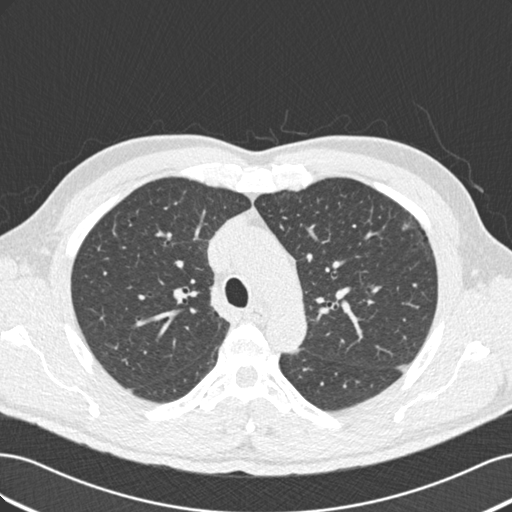
Axial chest CT slice 130 of 187 (counted from the lowest slice); tube voltage 120 kVp, convolution kernel B30f; slices 2.00 mm thick, image width 360 mm.
Pulmonary nodule at left=402, top=225, right=410, bottom=231 (box = that reader's outline on this slice), outlined by one of the four readers; longest diameter on this slice 6.6 mm. Ratings by that reader, for the whole nodule: texture 3/5 (part-solid); margin 4/5; sphericity 4/5; calcification absent; internal structure soft tissue; subtlety 3/5; malignancy likelihood 3/5. Scale key (1–5): texture non-solid→solid, margin indistinct→circumscribed, sphericity linear→round, subtlety extremely subtle→obvious, malignancy likelihood highly unlikely→highly suspicious of cancer. Box edges are in pixels from the top-left corner of the image.